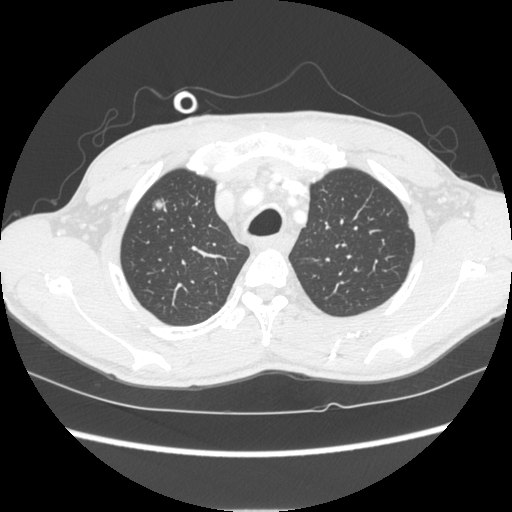
One axial slice (212 of 261, counting up from the lowest) of a chest CT acquired at 120 kVp with the STANDARD kernel; the image is 350 mm wide and the slice is 1.25 mm thick.
Two pulmonary nodules on this slice, listed from the image's left to its right. (1) Pulmonary nodule at left=152, top=199, right=165, bottom=211 (box = the union of the readers' outlines on this slice), outlined by all four readers; the four outlines give a longest diameter on this slice between 6.1 and 8.8 mm. Ratings across the readers, for the whole nodule: texture 5/5 (solid), all four readers agreeing; margin 5/5 (circumscribed), all four readers agreeing; sphericity from 4/5 to 5/5 (round) across the four readers; calcification absent from all four readers; internal structure soft tissue from all four readers; subtlety rated between 3 and 5 out of 5 by the four readers; malignancy likelihood from 2/5 to 5/5 across the four readers. (2) Pulmonary nodule, outlined by all four readers, one of them on this slice. Box on this slice left=408, top=217, right=415, bottom=232, the one reader's outline on this slice; longest diameter on this slice 11.0 mm. Ratings across the readers, for the whole nodule: texture 5/5 (solid) from all four readers; margin 5/5 (circumscribed), all four readers agreeing; sphericity from 3/5 (ovoid) to 5/5 (round) across the four readers; calcification absent from all four readers; internal structure soft tissue from all four readers; subtlety from 3/5 to 5/5 across the four readers; malignancy likelihood from 2/5 to 5/5 across the four readers. Scale key (1–5): texture non-solid→solid, margin indistinct→circumscribed, sphericity linear→round, subtlety extremely subtle→obvious, malignancy likelihood highly unlikely→highly suspicious of cancer. Box edges are in pixels from the top-left corner of the image.